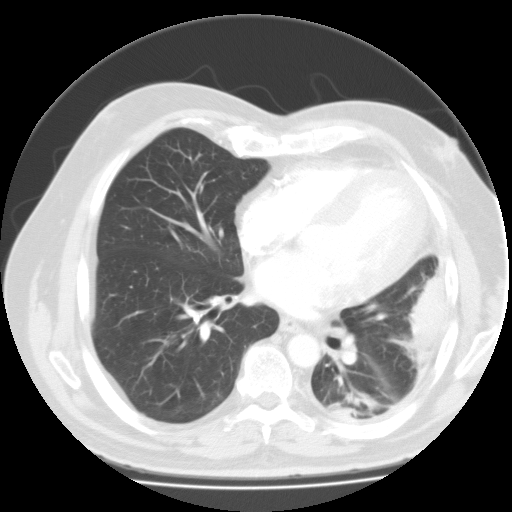
Axial chest CT slice 60 of 111 (counted from the lowest slice); tube voltage 135 kVp, convolution kernel FC01; slices 3.00 mm thick, image width 394 mm.
No nodule of 3 mm or larger was outlined by any of the four readers on this slice.